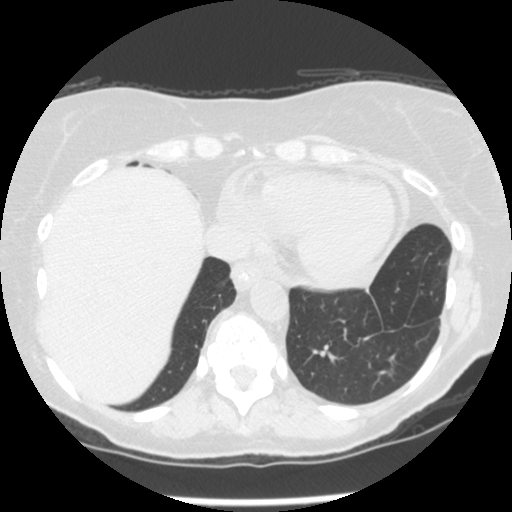
Axial slice 74 of 241 of a chest CT (slice 1 is the lowest), reconstructed with the STANDARD kernel at 120 kVp; 1.25 mm slice thickness and 312 mm image width.
Pulmonary nodule at left=386, top=368, right=395, bottom=378 (box = the union of the readers' outlines on this slice), outlined by all four readers; median longest diameter on this slice 5.7 mm (readers' outlines 4.4–6.3 mm). Ratings, median across the readers with their spread, for the whole nodule: median texture 1.5/5 (readers ranged 1/5 (non-solid) to 3/5 (part-solid)); median margin 2.5/5 (readers ranged 2/5 to 4/5); median sphericity 4/5 (readers ranged 3/5 (ovoid) to 5/5 (round)); calcification absent from all four readers; internal structure soft tissue from all four readers; subtlety 2.5/5 at the median of four readers, spread 1–4; malignancy likelihood 3/5 at the median of four readers, spread 2–4. Scale key (1–5): texture non-solid→solid, margin indistinct→circumscribed, sphericity linear→round, subtlety extremely subtle→obvious, malignancy likelihood highly unlikely→highly suspicious of cancer. Box edges are in pixels from the top-left corner of the image.